Axial chest CT slice 381 of 458 (counted from the lowest slice); tube voltage 120 kVp, convolution kernel STANDARD; slices 1.25 mm thick, image width 300 mm.
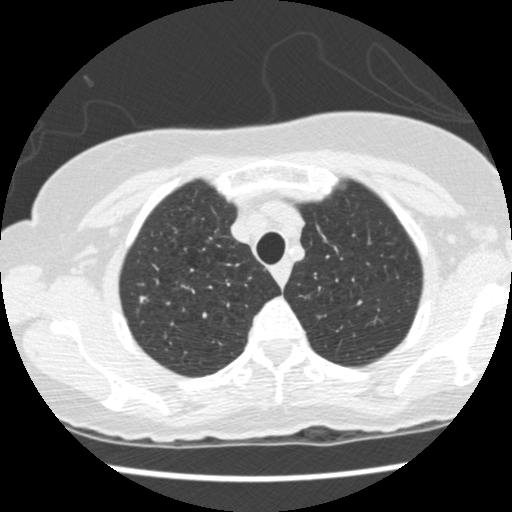
Pulmonary nodule at left=139, top=296, right=148, bottom=304 (box = the union of the readers' outlines on this slice), outlined by all four readers; longest diameter on this slice 5.2 mm on average over the four outlines (4.6–5.5 mm). The readers' prevailing ratings and who disagreed, for the whole nodule: texture split among the readers: 4/5 (two), 5/5 (solid) (two); margin split among the readers: 3/5 (two), 4/5 (two); most readers (three of four) put sphericity at 4/5, others 5/5 (round) (one); calcification absent, all four readers agreeing; internal structure soft tissue from all four readers; subtlety 3/5 by two of four readers; the rest gave 4/5 (one), 5/5 (one); malignancy likelihood 2/5 by two of four readers; the rest gave 3/5 (one), 4/5 (one). Scale key (1–5): texture non-solid→solid, margin indistinct→circumscribed, sphericity linear→round, subtlety extremely subtle→obvious, malignancy likelihood highly unlikely→highly suspicious of cancer. Box edges are in pixels from the top-left corner of the image.